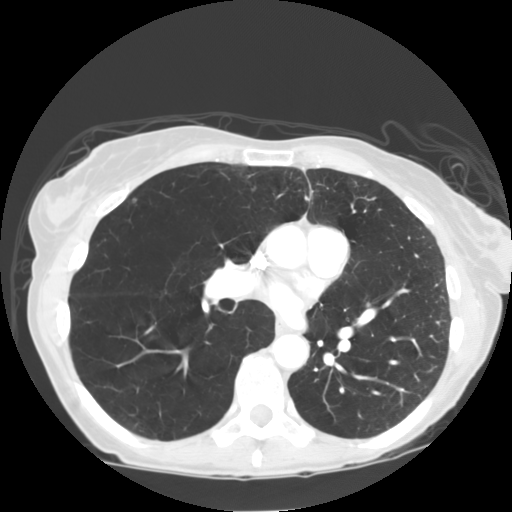
Axial slice 95 of 154 of a chest CT (slice 1 is the lowest), reconstructed with the STANDARD kernel at 120 kVp; 2.50 mm slice thickness and 340 mm image width.
Pulmonary nodule outlined by two of the four readers; box left=132, top=198, right=137, bottom=203 (the union of the readers' outlines on this slice); longest diameter on this slice 3.9 mm across the two outlines. The readers' ratings, as ranges where they differ, for the whole nodule: texture 5/5 (solid), both readers agreeing; margin 5/5 (circumscribed), both readers agreeing; sphericity from 4/5 to 5/5 (round) across the two readers; calcification absent from both readers; internal structure soft tissue from both readers; subtlety 3/5 from both readers; malignancy likelihood from 2/5 to 3/5 across the two readers. Scale key (1–5): texture non-solid→solid, margin indistinct→circumscribed, sphericity linear→round, subtlety extremely subtle→obvious, malignancy likelihood highly unlikely→highly suspicious of cancer. Box edges are in pixels from the top-left corner of the image.